Axial chest CT slice 106 of 257 (counted from the lowest slice); tube voltage 120 kVp, convolution kernel BONE; slices 1.25 mm thick, image width 321 mm.
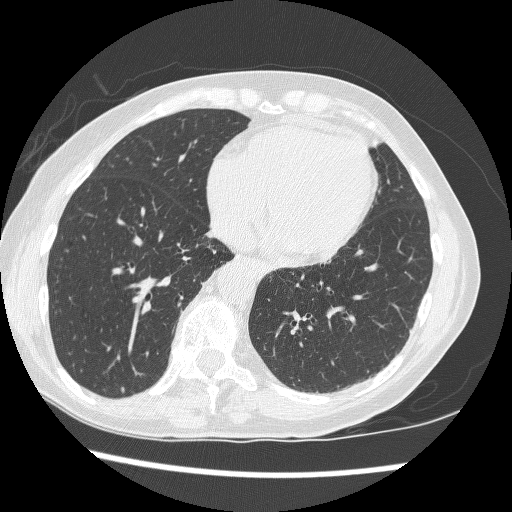
Pulmonary nodule outlined by one of the four readers; box left=119, top=386, right=125, bottom=394 (that reader's outline on this slice); longest diameter on this slice 5.2 mm. Ratings by that reader, for the whole nodule: texture 5/5 (solid); margin 5/5 (circumscribed); sphericity 4/5; calcification absent; internal structure soft tissue; subtlety 4/5; malignancy likelihood 3/5. Scale key (1–5): texture non-solid→solid, margin indistinct→circumscribed, sphericity linear→round, subtlety extremely subtle→obvious, malignancy likelihood highly unlikely→highly suspicious of cancer. Box edges are in pixels from the top-left corner of the image.